One axial slice (194 of 276, counting up from the lowest) of a chest CT acquired at 120 kVp with the D kernel; the image is 327 mm wide and the slice is 1.00 mm thick.
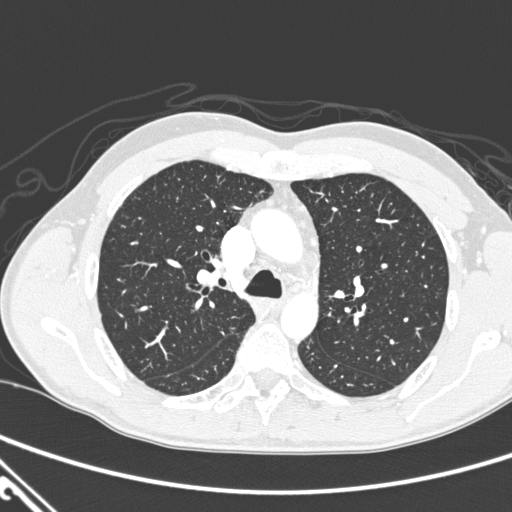
This slice carries no reader outline of a nodule 3 mm or larger.